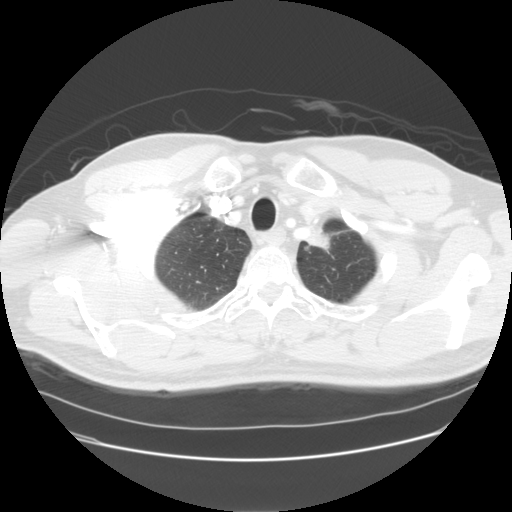
This is axial slice 123 of 137 (slice 1 is the lowest) of a chest CT; the image is 380 mm wide and the slice is 2.50 mm thick. Pulmonary nodule, outlined by all four readers. Box on this slice left=304, top=225, right=333, bottom=251, the union of the readers' outlines on this slice; longest diameter on this slice 20.3 mm on average over the four outlines (17.9–22.3 mm). The readers' prevailing ratings and who disagreed, for the whole nodule: most readers (three of four) put texture at 5/5 (solid), others 4/5 (one); margin 4/5 by two of four readers; the rest gave 2/5 (one), 3/5 (one); sphericity 3/5 (ovoid) by two of four readers; the rest gave 4/5 (one), 5/5 (round) (one); calcification absent, all four readers agreeing; internal structure soft tissue, all four readers agreeing; subtlety 5/5, all four readers agreeing; malignancy likelihood 5/5 by three of four readers; the rest gave 4/5 (one). Scale key (1–5): texture non-solid→solid, margin indistinct→circumscribed, sphericity linear→round, subtlety extremely subtle→obvious, malignancy likelihood highly unlikely→highly suspicious of cancer. Box edges are in pixels from the top-left corner of the image.
Tube voltage 120 kVp; convolution kernel STANDARD.